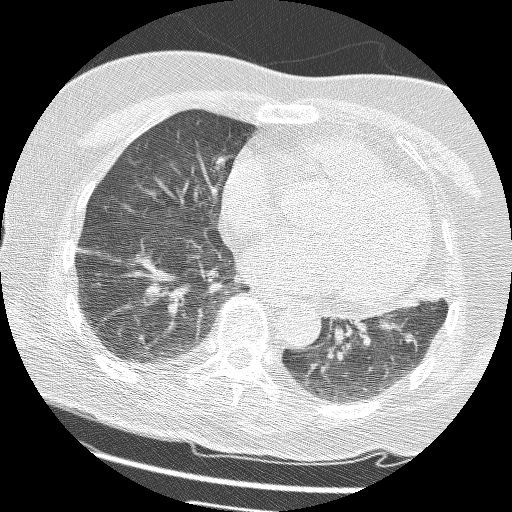
One axial slice (57 of 161, counting up from the lowest) of a chest CT acquired at 120 kVp with the BONE kernel; the image is 281 mm wide and the slice is 1.25 mm thick.
Pulmonary nodule, outlined by three of the four readers. Box on this slice left=403, top=333, right=415, bottom=343, the union of the readers' outlines on this slice; median longest diameter on this slice 4.7 mm (readers' outlines 4.7–6.9 mm). Ratings, median across the readers with their spread, for the whole nodule: median texture 5/5 (solid) (readers ranged 2/5 to 5/5 (solid)); margin 2/5 at the median of three readers, spread 1/5 (indistinct) to 4/5; sphericity 4/5 at the median of three readers, spread 3/5 (ovoid) to 4/5; calcification absent, all three readers agreeing; internal structure soft tissue, all three readers agreeing; median subtlety 1/5 (readers ranged 1–3); malignancy likelihood 3/5, all three readers agreeing. Scale key (1–5): texture non-solid→solid, margin indistinct→circumscribed, sphericity linear→round, subtlety extremely subtle→obvious, malignancy likelihood highly unlikely→highly suspicious of cancer. Box edges are in pixels from the top-left corner of the image.